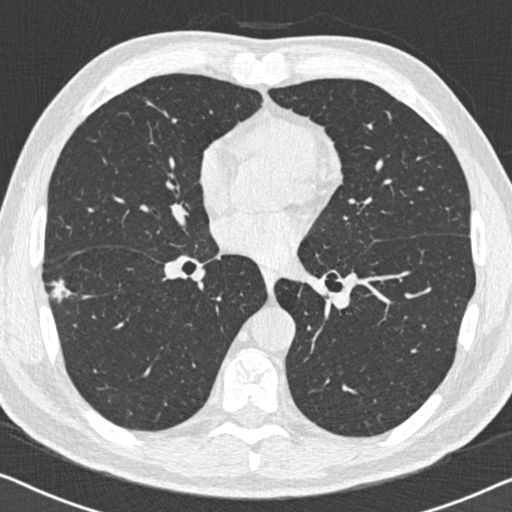
Chest CT, axial plane, 120 kVp, kernel B30f. Slice 303/558 from the bottom of the scan; thickness 0.75 mm; image width 332 mm.
Two pulmonary nodules are outlined on this slice; from the image's left to its right: (1) Pulmonary nodule, outlined by all four readers. Box on this slice left=46, top=277, right=73, bottom=304, the union of the readers' outlines on this slice; longest diameter on this slice 16.4 mm on average over the four outlines (14.2–18.3 mm). The readers' prevailing ratings and who disagreed, for the whole nodule: texture 5/5 (solid) by two of four readers; the rest gave 3/5 (part-solid) (one), 4/5 (one); margin 4/5 by two of four readers; the rest gave 1/5 (indistinct) (one), 2/5 (one); sphericity split among the readers: 2/5 (two), 4/5 (two); calcification absent from all four readers; internal structure soft tissue, all four readers agreeing; subtlety 5/5 by three of four readers; the rest gave 4/5 (one); most readers (three of four) put malignancy likelihood at 4/5, others 5/5 (one). (2) Pulmonary nodule outlined by all four readers, three of them on this slice; box left=146, top=101, right=154, bottom=106 (the union of the readers' outlines on this slice); longest diameter on this slice 4.7 mm on average over the three outlines (3.2–6.1 mm). The readers' prevailing ratings and who disagreed, for the whole nodule: most readers (three of four) put texture at 5/5 (solid), others 4/5 (one); most readers (three of four) put margin at 4/5, others 5/5 (circumscribed) (one); most readers (three of four) put sphericity at 3/5 (ovoid), others 4/5 (one); calcification absent from all four readers; internal structure soft tissue, all four readers agreeing; subtlety 4/5 by three of four readers; the rest gave 5/5 (one); malignancy likelihood 3/5 by three of four readers; the rest gave 4/5 (one). Scale key (1–5): texture non-solid→solid, margin indistinct→circumscribed, sphericity linear→round, subtlety extremely subtle→obvious, malignancy likelihood highly unlikely→highly suspicious of cancer. Box edges are in pixels from the top-left corner of the image.